One axial slice (146 of 408, counting up from the lowest) of a chest CT acquired at 120 kVp with the B30f kernel; the image is 272 mm wide and the slice is 0.75 mm thick.
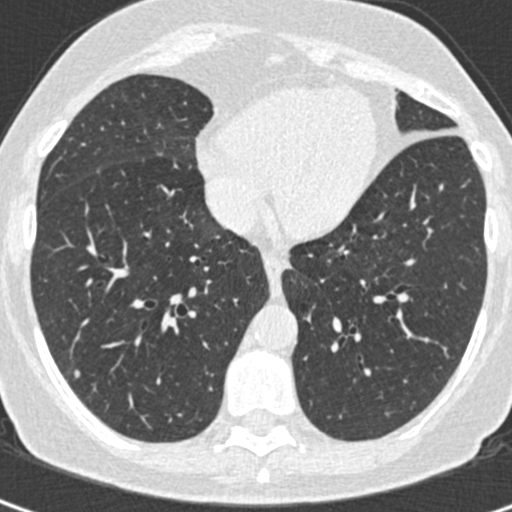
Pulmonary nodule at left=73, top=369, right=81, bottom=379 (box = the union of the readers' outlines on this slice), outlined by all four readers; median longest diameter on this slice 5.1 mm (readers' outlines 4.5–5.7 mm). Ratings, median across the readers with their spread, for the whole nodule: median texture 5/5 (solid) (readers ranged 4/5 to 5/5 (solid)); margin 4.5/5 at the median of four readers, spread 2/5 to 5/5 (circumscribed); sphericity 4.5/5 at the median of four readers, spread 3/5 (ovoid) to 5/5 (round); calcification: absent (three), solid calcification (one); internal structure soft tissue, all four readers agreeing; median subtlety 3/5 (readers ranged 2–5); median malignancy likelihood 2/5 (readers ranged 1–3). Scale key (1–5): texture non-solid→solid, margin indistinct→circumscribed, sphericity linear→round, subtlety extremely subtle→obvious, malignancy likelihood highly unlikely→highly suspicious of cancer. Box edges are in pixels from the top-left corner of the image.